Axial slice 125 of 153 of a chest CT (slice 1 is the lowest), reconstructed with the B31f kernel at 120 kVp; 3.00 mm slice thickness and 428 mm image width.
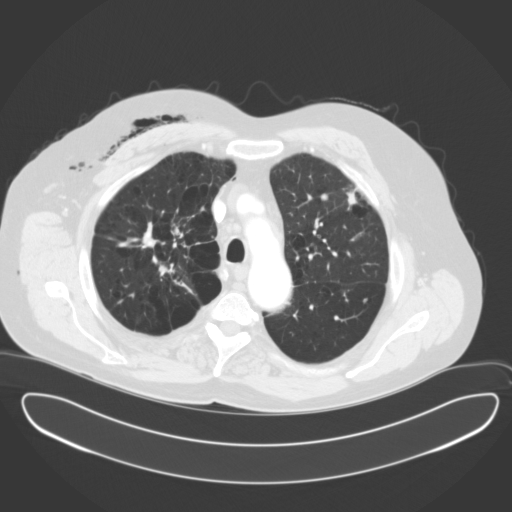
Two pulmonary nodules are outlined on this slice; from the image's left to its right: (1) Pulmonary nodule at left=320, top=193, right=329, bottom=201 (box = the union of the readers' outlines on this slice), outlined by three of the four readers; the three outlines give a longest diameter on this slice between 6.7 and 9.0 mm. Ratings across the readers, for the whole nodule: texture 5/5 (solid), all three readers agreeing; margin from 4/5 to 5/5 (circumscribed) across the three readers; sphericity 5/5 (round) from all three readers; calcification absent from all three readers; internal structure soft tissue from all three readers; subtlety from 3/5 to 5/5 across the three readers; malignancy likelihood rated between 1 and 3 out of 5 by the three readers. (2) Pulmonary nodule outlined by three of the four readers; box left=345, top=189, right=358, bottom=211 (the union of the readers' outlines on this slice); median longest diameter on this slice 14.3 mm (readers' outlines 14.0–17.7 mm). Median ratings and the readers' spread, for the whole nodule: median texture 5/5 (solid) (readers ranged 4/5 to 5/5 (solid)); margin 3/5 at the median of three readers, spread 2/5 to 4/5; sphericity 2/5 at the median of three readers, spread 2/5 to 3/5 (ovoid); calcification absent, all three readers agreeing; internal structure soft tissue, all three readers agreeing; subtlety 4/5 at the median of three readers, spread 4–5; median malignancy likelihood 2/5 (readers ranged 2–3). Scale key (1–5): texture non-solid→solid, margin indistinct→circumscribed, sphericity linear→round, subtlety extremely subtle→obvious, malignancy likelihood highly unlikely→highly suspicious of cancer. Box edges are in pixels from the top-left corner of the image.